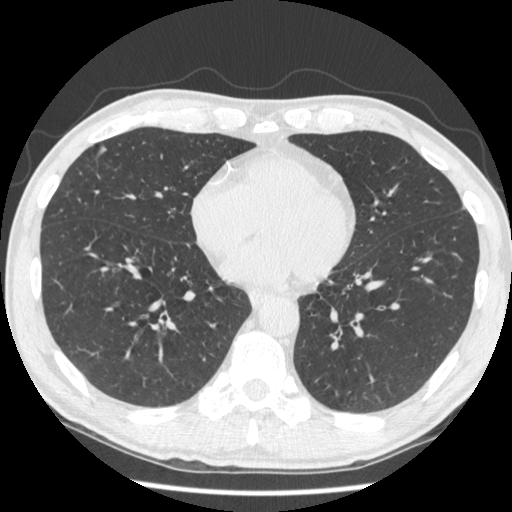
This is axial slice 171 of 506 (slice 1 is the lowest) of a chest CT; the image is 340 mm wide and the slice is 1.25 mm thick. Pulmonary nodule outlined by one of the four readers; box left=94, top=146, right=106, bottom=157 (that reader's outline on this slice); longest diameter on this slice 9.6 mm. That reader's ratings, for the whole nodule: texture 4/5; margin 4/5; sphericity 2/5; calcification absent; internal structure soft tissue; subtlety 4/5; malignancy likelihood 2/5. Scale key (1–5): texture non-solid→solid, margin indistinct→circumscribed, sphericity linear→round, subtlety extremely subtle→obvious, malignancy likelihood highly unlikely→highly suspicious of cancer. Box edges are in pixels from the top-left corner of the image.
Tube voltage 120 kVp; convolution kernel STANDARD.